Axial chest CT slice 99 of 127 (counted from the lowest slice); tube voltage 120 kVp, convolution kernel B31f; slices 3.00 mm thick, image width 275 mm.
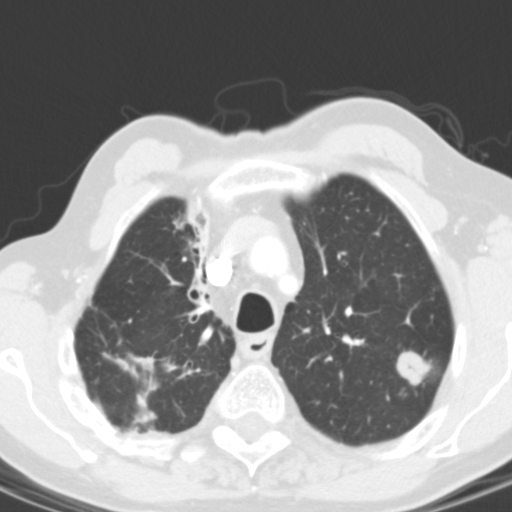
Pulmonary nodule, outlined by all four readers. Box on this slice left=396, top=351, right=432, bottom=386, the union of the readers' outlines on this slice; median longest diameter on this slice 19.4 mm (readers' outlines 18.9–20.2 mm). Ratings, median across the readers with their spread, for the whole nodule: median texture 5/5 (solid) (readers ranged 4/5 to 5/5 (solid)); margin 3.5/5 at the median of four readers, spread 2/5 to 5/5 (circumscribed); median sphericity 4/5 (readers ranged 3/5 (ovoid) to 4/5); calcification absent, all four readers agreeing; internal structure soft tissue from all four readers; median subtlety 5/5 (readers ranged 4–5); median malignancy likelihood 3.5/5 (readers ranged 2–5). Scale key (1–5): texture non-solid→solid, margin indistinct→circumscribed, sphericity linear→round, subtlety extremely subtle→obvious, malignancy likelihood highly unlikely→highly suspicious of cancer. Box edges are in pixels from the top-left corner of the image.